One axial slice (165 of 235, counting up from the lowest) of a chest CT acquired at 120 kVp with the BONE kernel; the image is 275 mm wide and the slice is 1.25 mm thick.
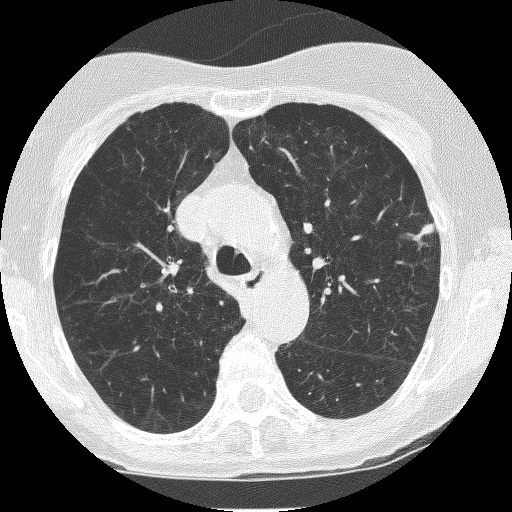
Pulmonary nodule outlined by all four readers; box left=420, top=223, right=435, bottom=235 (the union of the readers' outlines on this slice); longest diameter on this slice 8.1–9.1 mm across the four outlines. Ratings across the readers, for the whole nodule: texture from 4/5 to 5/5 (solid) across the four readers; margin from 3/5 to 5/5 (circumscribed) across the four readers; sphericity from 2/5 to 5/5 (round) across the four readers; calcification absent, all four readers agreeing; internal structure soft tissue, all four readers agreeing; subtlety rated between 4 and 5 out of 5 by the four readers; malignancy likelihood rated between 2 and 4 out of 5 by the four readers. Scale key (1–5): texture non-solid→solid, margin indistinct→circumscribed, sphericity linear→round, subtlety extremely subtle→obvious, malignancy likelihood highly unlikely→highly suspicious of cancer. Box edges are in pixels from the top-left corner of the image.